Axial slice 66 of 111 of a chest CT (slice 1 is the lowest), reconstructed with the FC01 kernel at 135 kVp; 3.00 mm slice thickness and 366 mm image width.
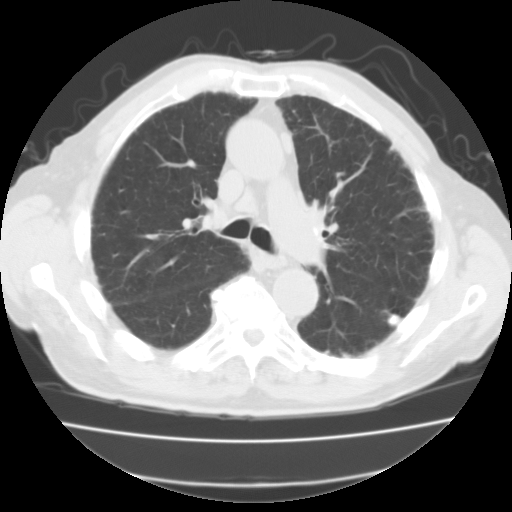
Pulmonary nodule outlined by all four readers; box left=388, top=313, right=400, bottom=325 (the union of the readers' outlines on this slice); longest diameter on this slice 8.3–9.3 mm across the four outlines. The readers' ratings, as ranges where they differ, for the whole nodule: texture 5/5 (solid) from all four readers; margin 5/5 (circumscribed) from all four readers; sphericity 5/5 (round) from all four readers; calcification solid calcification, all four readers agreeing; internal structure soft tissue, all four readers agreeing; subtlety 5/5 from all four readers; malignancy likelihood 1/5 from all four readers. Scale key (1–5): texture non-solid→solid, margin indistinct→circumscribed, sphericity linear→round, subtlety extremely subtle→obvious, malignancy likelihood highly unlikely→highly suspicious of cancer. Box edges are in pixels from the top-left corner of the image.